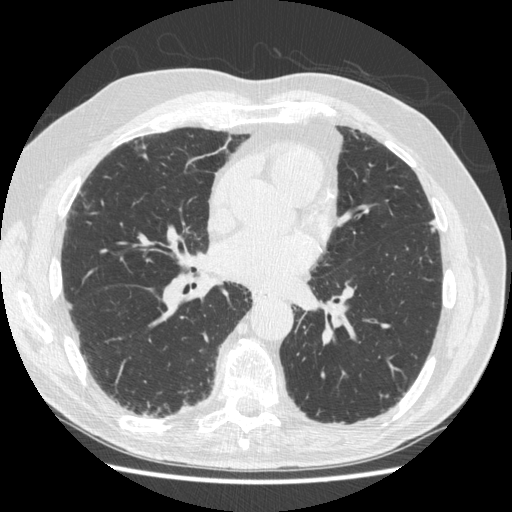
Axial chest CT slice 241 of 497 (counted from the lowest slice); 1.25 mm thick, image width 360 mm. Pulmonary nodule at left=138, top=143, right=148, bottom=158 (box = the one reader's outline on this slice), outlined by all four readers, one of them on this slice; longest diameter on this slice 11.1 mm. Ratings, median across the readers with their spread, for the whole nodule: texture 5/5 (solid) at the median of four readers, spread 1/5 (non-solid) to 5/5 (solid); median margin 3/5 (readers ranged 2/5 to 4/5); median sphericity 3.5/5 (readers ranged 3/5 (ovoid) to 5/5 (round)); calcification absent from all four readers; internal structure soft tissue, all four readers agreeing; median subtlety 4/5 (readers ranged 1–5); median malignancy likelihood 3/5 (readers ranged 2–4). Scale key (1–5): texture non-solid→solid, margin indistinct→circumscribed, sphericity linear→round, subtlety extremely subtle→obvious, malignancy likelihood highly unlikely→highly suspicious of cancer. Box edges are in pixels from the top-left corner of the image.
Acquired at 120 kVp and reconstructed with the STANDARD kernel.